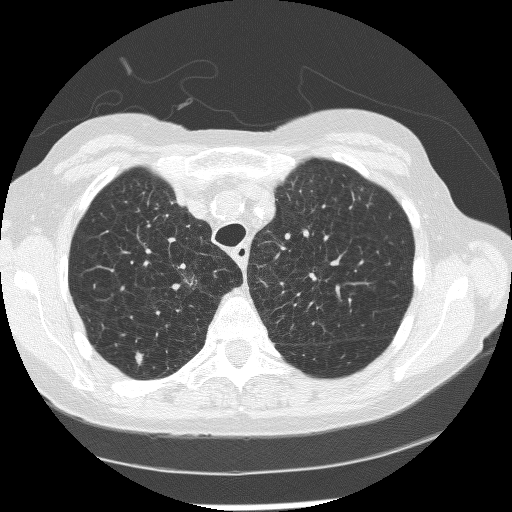
Axial slice 215 of 267 of a chest CT (slice 1 is the lowest), reconstructed with the BONE kernel at 120 kVp; 1.25 mm slice thickness and 305 mm image width.
Pulmonary nodule outlined by all four readers; box left=134, top=352, right=144, bottom=365 (the union of the readers' outlines on this slice); longest diameter on this slice 6.8–8.8 mm across the four outlines. Ratings across the readers, for the whole nodule: texture from 4/5 to 5/5 (solid) across the four readers; margin from 3/5 to 4/5 across the four readers; sphericity from 2/5 to 3/5 (ovoid) across the four readers; calcification absent from all four readers; internal structure soft tissue from all four readers; subtlety rated between 3 and 5 out of 5 by the four readers; malignancy likelihood rated between 3 and 4 out of 5 by the four readers. Scale key (1–5): texture non-solid→solid, margin indistinct→circumscribed, sphericity linear→round, subtlety extremely subtle→obvious, malignancy likelihood highly unlikely→highly suspicious of cancer. Box edges are in pixels from the top-left corner of the image.